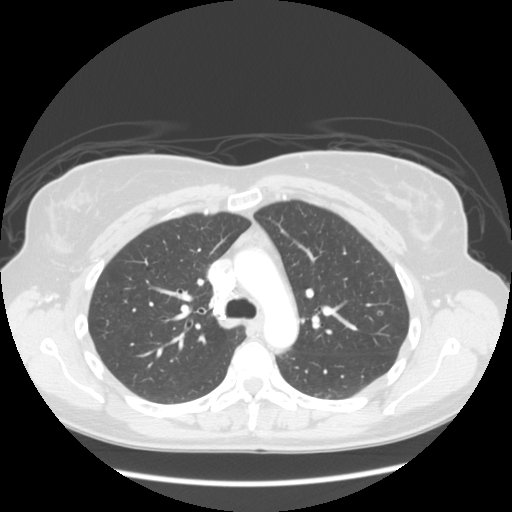
Slice 90/133 of a chest CT, counting up from the lowest; image width 360 mm, slice thickness 2.50 mm. Pulmonary nodule outlined by one of the four readers; box left=377, top=310, right=384, bottom=316 (that reader's outline on this slice); longest diameter on this slice 5.7 mm. Ratings by that reader, for the whole nodule: texture 4/5; margin 3/5; sphericity 5/5 (round); calcification absent; internal structure soft tissue; subtlety 1/5; malignancy likelihood 2/5. Scale key (1–5): texture non-solid→solid, margin indistinct→circumscribed, sphericity linear→round, subtlety extremely subtle→obvious, malignancy likelihood highly unlikely→highly suspicious of cancer. Box edges are in pixels from the top-left corner of the image.
Scan settings: 120 kVp, STANDARD reconstruction kernel.